Axial chest CT slice 430 of 519 (counted from the lowest slice); tube voltage 120 kVp, convolution kernel STANDARD; slices 1.25 mm thick, image width 330 mm.
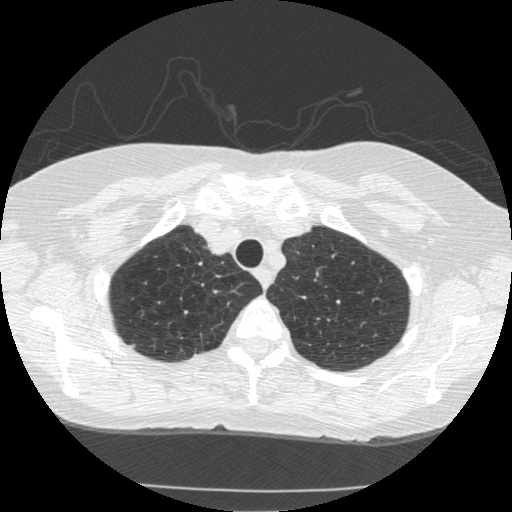
Pulmonary nodule at left=130, top=344, right=135, bottom=349 (box = that reader's outline on this slice), outlined by one of the four readers; longest diameter on this slice 4.1 mm. Ratings by that reader, for the whole nodule: texture 5/5 (solid); margin 4/5; sphericity 3/5 (ovoid); calcification absent; internal structure soft tissue; subtlety 5/5; malignancy likelihood 2/5. Scale key (1–5): texture non-solid→solid, margin indistinct→circumscribed, sphericity linear→round, subtlety extremely subtle→obvious, malignancy likelihood highly unlikely→highly suspicious of cancer. Box edges are in pixels from the top-left corner of the image.